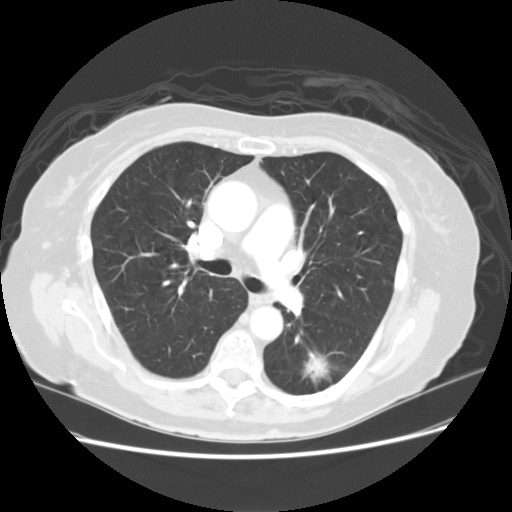
Chest CT, axial plane, 120 kVp, kernel STANDARD. Slice 88/133 from the bottom of the scan; thickness 2.50 mm; image width 360 mm.
Pulmonary nodule at left=299, top=347, right=335, bottom=391 (box = the union of the readers' outlines on this slice), outlined by all four readers; median longest diameter on this slice 26.5 mm (readers' outlines 23.4–28.9 mm). Ratings, median across the readers with their spread, for the whole nodule: texture 5/5 (solid) at the median of four readers, spread 4/5 to 5/5 (solid); margin 3.5/5 at the median of four readers, spread 2/5 to 4/5; sphericity 3.5/5 at the median of four readers, spread 3/5 (ovoid) to 5/5 (round); calcification absent from all four readers; internal structure soft tissue, all four readers agreeing; subtlety 5/5, all four readers agreeing; malignancy likelihood 5/5 at the median of four readers, spread 4–5. Scale key (1–5): texture non-solid→solid, margin indistinct→circumscribed, sphericity linear→round, subtlety extremely subtle→obvious, malignancy likelihood highly unlikely→highly suspicious of cancer. Box edges are in pixels from the top-left corner of the image.